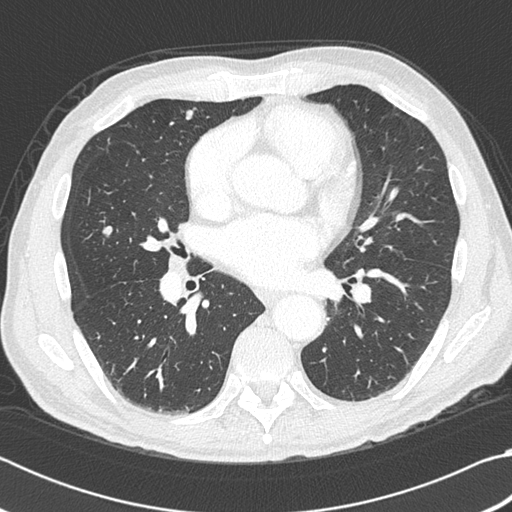
Axial slice 206 of 383 of a chest CT (slice 1 is the lowest), reconstructed with the B45f kernel at 120 kVp; 1.00 mm slice thickness and 340 mm image width.
Two pulmonary nodules on this slice, listed from the image's left to its right. (1) Pulmonary nodule at left=102, top=226, right=113, bottom=237 (box = the union of the readers' outlines on this slice), outlined by all four readers; the four outlines give a longest diameter on this slice between 7.6 and 8.7 mm. The readers' ratings, as ranges where they differ, for the whole nodule: texture 5/5 (solid), all four readers agreeing; margin from 4/5 to 5/5 (circumscribed) across the four readers; sphericity from 3/5 (ovoid) to 5/5 (round) across the four readers; calcification: absent (three), solid calcification (one); internal structure soft tissue, all four readers agreeing; subtlety 4–5/5 (the readers disagree); malignancy likelihood rated between 1 and 5 out of 5 by the four readers. (2) Pulmonary nodule, outlined by all four readers. Box on this slice left=185, top=107, right=197, bottom=120, the union of the readers' outlines on this slice; longest diameter on this slice 8.1 mm on average over the four outlines (6.9–10.9 mm). The readers' prevailing ratings and who disagreed, for the whole nodule: texture 5/5 (solid), all four readers agreeing; margin 5/5 (circumscribed) from all four readers; sphericity 5/5 (round) by two of four readers; the rest gave 3/5 (ovoid) (one), 4/5 (one); calcification absent by three of four readers, solid calcification (one); internal structure soft tissue, all four readers agreeing; subtlety split among the readers: 4/5 (two), 5/5 (two); malignancy likelihood split among the readers: 1/5 (one), 2/5 (one), 3/5 (one), 4/5 (one). Scale key (1–5): texture non-solid→solid, margin indistinct→circumscribed, sphericity linear→round, subtlety extremely subtle→obvious, malignancy likelihood highly unlikely→highly suspicious of cancer. Box edges are in pixels from the top-left corner of the image.